One axial slice (172 of 272, counting up from the lowest) of a chest CT acquired at 120 kVp with the STANDARD kernel; the image is 380 mm wide and the slice is 1.25 mm thick.
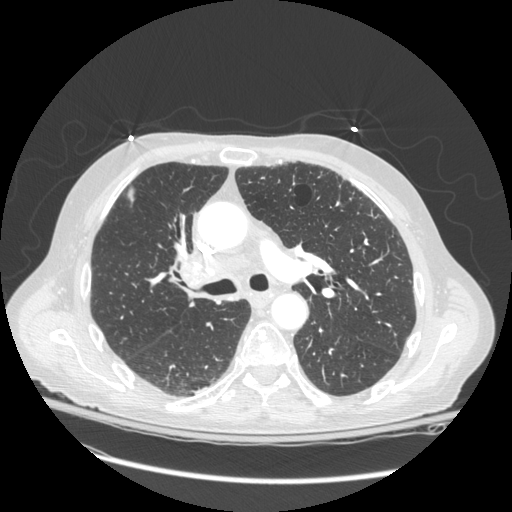
This slice carries no reader outline of a nodule 3 mm or larger.